One axial slice (43 of 119, counting up from the lowest) of a chest CT acquired at 135 kVp with the FC01 kernel; the image is 328 mm wide and the slice is 3.00 mm thick.
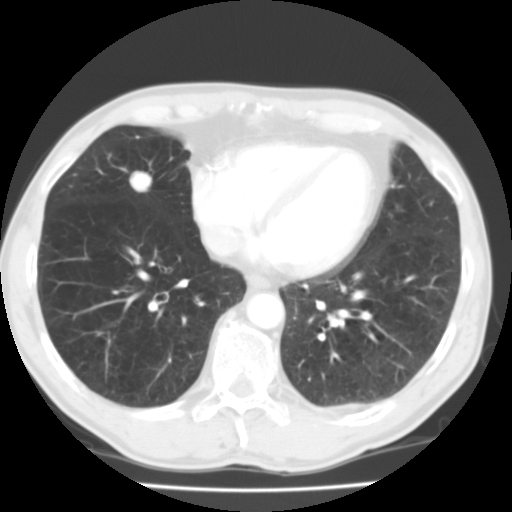
Pulmonary nodule outlined by all four readers; box left=128, top=170, right=153, bottom=194 (the union of the readers' outlines on this slice); longest diameter on this slice 16.7 mm on average over the four outlines (15.8–17.5 mm). The readers' prevailing ratings and who disagreed, for the whole nodule: texture 5/5 (solid) from all four readers; margin split among the readers: 4/5 (two), 5/5 (circumscribed) (two); sphericity 5/5 (round) by two of four readers; the rest gave 3/5 (ovoid) (one), 4/5 (one); calcification absent by three of four readers, central calcification (one); internal structure soft tissue, all four readers agreeing; most readers (three of four) put subtlety at 5/5, others 4/5 (one); malignancy likelihood 4/5 by two of four readers; the rest gave 1/5 (one), 3/5 (one). Scale key (1–5): texture non-solid→solid, margin indistinct→circumscribed, sphericity linear→round, subtlety extremely subtle→obvious, malignancy likelihood highly unlikely→highly suspicious of cancer. Box edges are in pixels from the top-left corner of the image.